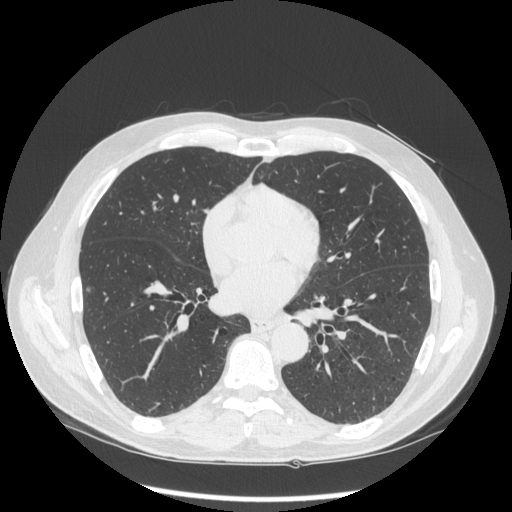
Axial chest CT slice 133 of 297 (counted from the lowest slice); 1.25 mm thick, image width 403 mm. Pulmonary nodule outlined by all four readers; box left=85, top=286, right=92, bottom=294 (the union of the readers' outlines on this slice); longest diameter on this slice 5.6–6.7 mm across the four outlines. The readers' ratings, as ranges where they differ, for the whole nodule: texture from 1/5 (non-solid) to 3/5 (part-solid) across the four readers; margin from 1/5 (indistinct) to 5/5 (circumscribed) across the four readers; sphericity from 3/5 (ovoid) to 5/5 (round) across the four readers; calcification absent, all four readers agreeing; internal structure soft tissue from all four readers; subtlety rated between 1 and 4 out of 5 by the four readers; malignancy likelihood rated between 2 and 4 out of 5 by the four readers. Scale key (1–5): texture non-solid→solid, margin indistinct→circumscribed, sphericity linear→round, subtlety extremely subtle→obvious, malignancy likelihood highly unlikely→highly suspicious of cancer. Box edges are in pixels from the top-left corner of the image.
Tube voltage 120 kVp; convolution kernel STANDARD.